Axial slice 46 of 109 of a chest CT (slice 1 is the lowest), reconstructed with the B31s kernel at 130 kVp; 3.00 mm slice thickness and 322 mm image width.
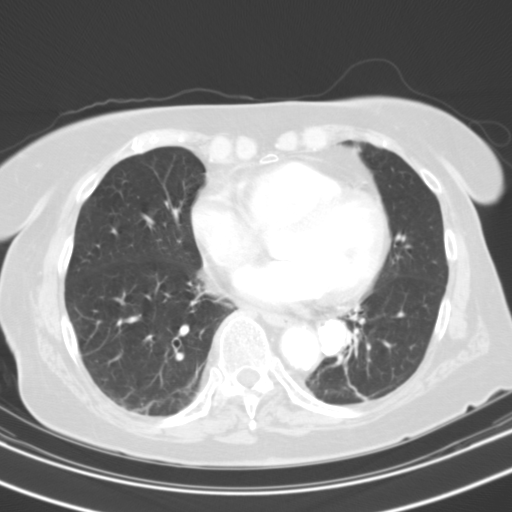
Pulmonary nodule at left=196, top=290, right=203, bottom=297 (box = the one reader's outline on this slice), outlined by all four readers, one of them on this slice; longest diameter on this slice 5.1 mm. Ratings, by the readers' most common answer with dissent counted, for the whole nodule: texture 5/5 (solid), all four readers agreeing; margin 4/5 by two of four readers; the rest gave 2/5 (one), 5/5 (circumscribed) (one); sphericity 5/5 (round) by three of four readers; the rest gave 4/5 (one); calcification absent from all four readers; internal structure soft tissue, all four readers agreeing; most readers (three of four) put subtlety at 5/5, others 3/5 (one); malignancy likelihood 5/5 by two of four readers; the rest gave 3/5 (one), 4/5 (one). Scale key (1–5): texture non-solid→solid, margin indistinct→circumscribed, sphericity linear→round, subtlety extremely subtle→obvious, malignancy likelihood highly unlikely→highly suspicious of cancer. Box edges are in pixels from the top-left corner of the image.